One axial slice (184 of 429, counting up from the lowest) of a chest CT acquired at 120 kVp with the STANDARD kernel; the image is 360 mm wide and the slice is 1.25 mm thick.
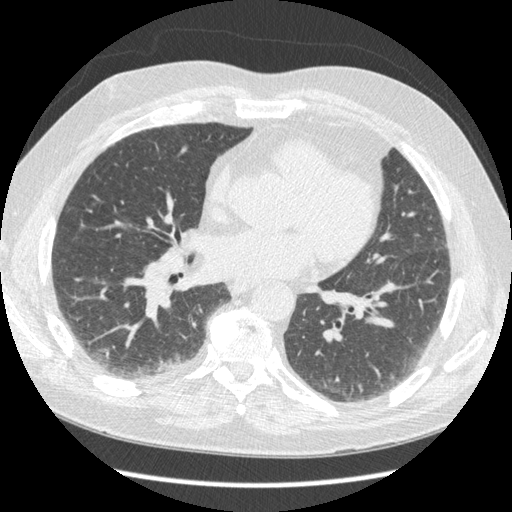
Pulmonary nodule outlined by three of the four readers, two of them on this slice; box left=391, top=376, right=394, bottom=379 (the union of the readers' outlines on this slice); the two outlines give a longest diameter on this slice of 3.0 mm. Ratings across the readers, for the whole nodule: texture 5/5 (solid), all three readers agreeing; margin from 4/5 to 5/5 (circumscribed) across the three readers; sphericity from 3/5 (ovoid) to 5/5 (round) across the three readers; calcification: absent (two), non-central calcification (one); internal structure soft tissue, all three readers agreeing; subtlety rated between 2 and 5 out of 5 by the three readers; malignancy likelihood from 2/5 to 4/5 across the three readers. Scale key (1–5): texture non-solid→solid, margin indistinct→circumscribed, sphericity linear→round, subtlety extremely subtle→obvious, malignancy likelihood highly unlikely→highly suspicious of cancer. Box edges are in pixels from the top-left corner of the image.